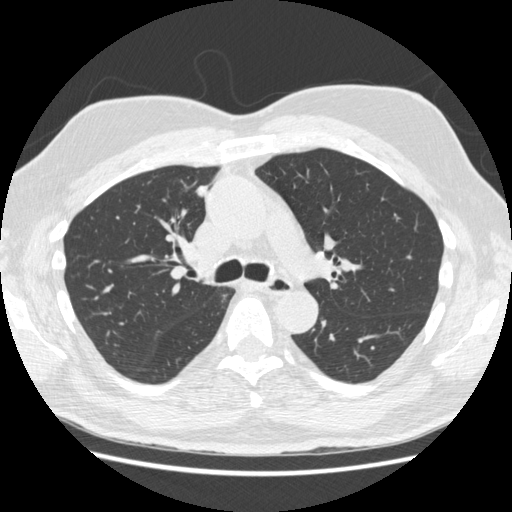
Axial chest CT slice 335 of 557 (counted from the lowest slice); 1.25 mm thick, image width 360 mm. Pulmonary nodule at left=195, top=185, right=209, bottom=198 (box = the union of the readers' outlines on this slice), outlined by all four readers; median longest diameter on this slice 9.5 mm (readers' outlines 8.5–9.9 mm). Median ratings and the readers' spread, for the whole nodule: texture 5/5 (solid) from all four readers; median margin 4/5 (readers ranged 4/5 to 5/5 (circumscribed)); sphericity 3/5 (ovoid), all four readers agreeing; calcification absent, all four readers agreeing; internal structure soft tissue, all four readers agreeing; subtlety 4.5/5 at the median of four readers, spread 3–5; median malignancy likelihood 2.5/5 (readers ranged 1–4). Scale key (1–5): texture non-solid→solid, margin indistinct→circumscribed, sphericity linear→round, subtlety extremely subtle→obvious, malignancy likelihood highly unlikely→highly suspicious of cancer. Box edges are in pixels from the top-left corner of the image.
Tube voltage 120 kVp; convolution kernel STANDARD.